One axial slice (291 of 326, counting up from the lowest) of a chest CT acquired at 120 kVp with the B45f kernel; the image is 330 mm wide and the slice is 1.00 mm thick.
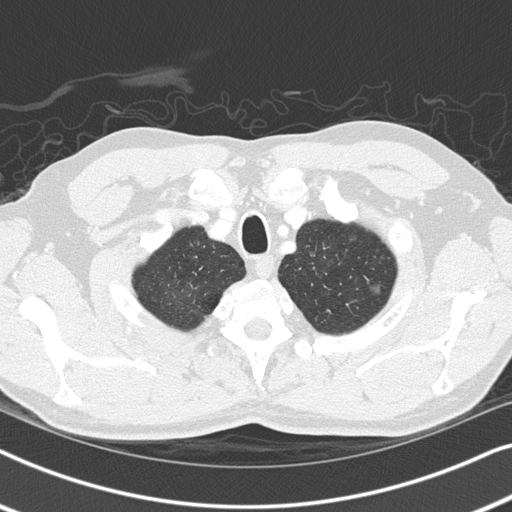
Pulmonary nodule at left=368, top=282, right=382, bottom=298 (box = the union of the readers' outlines on this slice), outlined by all four readers; longest diameter on this slice 9.4 mm on average over the four outlines (8.1–11.3 mm). Ratings, by the readers' most common answer with dissent counted, for the whole nodule: most readers (three of four) put texture at 1/5 (non-solid), others 4/5 (one); margin 2/5 by two of four readers; the rest gave 1/5 (indistinct) (one), 5/5 (circumscribed) (one); most readers (three of four) put sphericity at 4/5, others 5/5 (round) (one); calcification absent, all four readers agreeing; internal structure soft tissue, all four readers agreeing; subtlety 1/5 by two of four readers; the rest gave 2/5 (one), 4/5 (one); malignancy likelihood split among the readers: 2/5 (two), 3/5 (two). Scale key (1–5): texture non-solid→solid, margin indistinct→circumscribed, sphericity linear→round, subtlety extremely subtle→obvious, malignancy likelihood highly unlikely→highly suspicious of cancer. Box edges are in pixels from the top-left corner of the image.